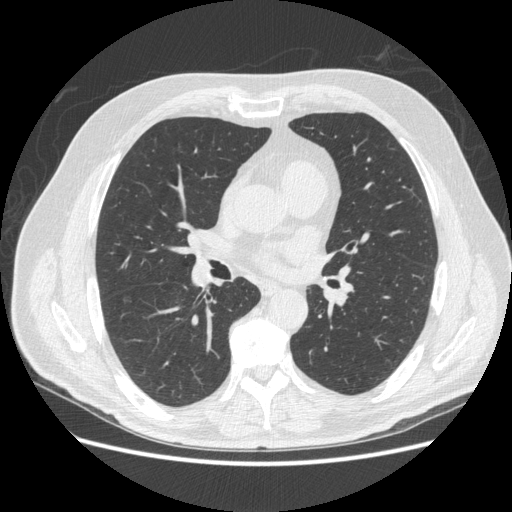
Slice 262/503 of a chest CT, counting up from the lowest; image width 380 mm, slice thickness 1.25 mm. Pulmonary nodule, outlined by three of the four readers. Box on this slice left=122, top=293, right=133, bottom=304, the union of the readers' outlines on this slice; the three outlines give a longest diameter on this slice between 6.3 and 10.0 mm. The readers' ratings, as ranges where they differ, for the whole nodule: texture from 1/5 (non-solid) to 4/5 across the three readers; margin from 2/5 to 4/5 across the three readers; sphericity from 3/5 (ovoid) to 4/5 across the three readers; calcification absent, all three readers agreeing; internal structure soft tissue, all three readers agreeing; subtlety from 1/5 to 4/5 across the three readers; malignancy likelihood from 3/5 to 4/5 across the three readers. Scale key (1–5): texture non-solid→solid, margin indistinct→circumscribed, sphericity linear→round, subtlety extremely subtle→obvious, malignancy likelihood highly unlikely→highly suspicious of cancer. Box edges are in pixels from the top-left corner of the image.
Scan settings: 120 kVp, STANDARD reconstruction kernel.